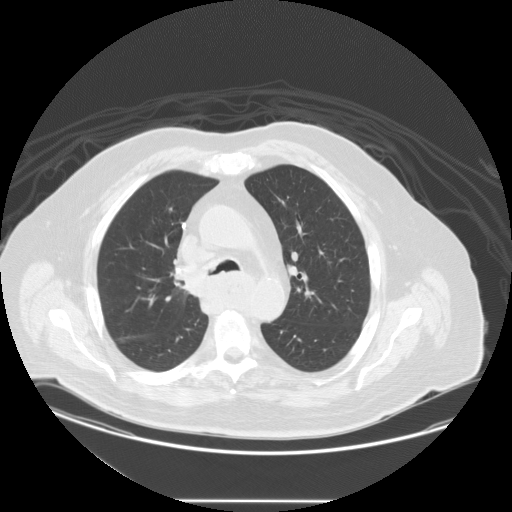
Axial chest CT slice 94 of 133 (counted from the lowest slice); tube voltage 120 kVp, convolution kernel STANDARD; slices 2.50 mm thick, image width 440 mm.
Pulmonary nodule outlined by all four readers, one of them on this slice; box left=327, top=261, right=332, bottom=266 (the one reader's outline on this slice); longest diameter on this slice 4.9 mm. The readers' prevailing ratings and who disagreed, for the whole nodule: texture 5/5 (solid), all four readers agreeing; margin 5/5 (circumscribed) from all four readers; sphericity 5/5 (round) by three of four readers; the rest gave 4/5 (one); calcification absent from all four readers; internal structure soft tissue from all four readers; subtlety 3/5 by two of four readers; the rest gave 1/5 (one), 4/5 (one); malignancy likelihood split among the readers: 2/5 (two), 3/5 (two). Scale key (1–5): texture non-solid→solid, margin indistinct→circumscribed, sphericity linear→round, subtlety extremely subtle→obvious, malignancy likelihood highly unlikely→highly suspicious of cancer. Box edges are in pixels from the top-left corner of the image.